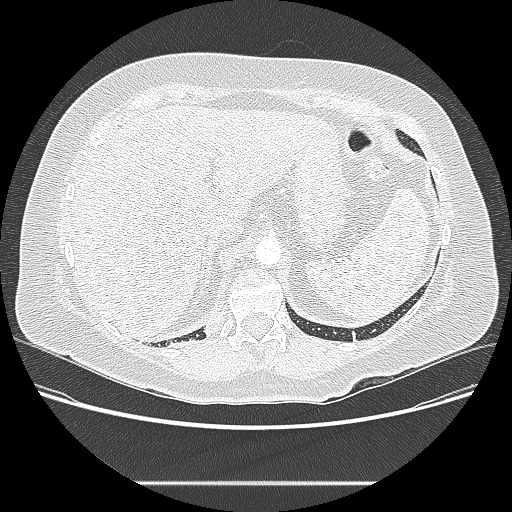
Axial slice 38 of 238 of a chest CT (slice 1 is the lowest), reconstructed with the LUNG kernel at 120 kVp; 1.25 mm slice thickness and 380 mm image width.
Pulmonary nodule outlined by three of the four readers, two of them on this slice; box left=204, top=317, right=222, bottom=337 (the union of the readers' outlines on this slice); longest diameter on this slice 17.9–18.6 mm across the two outlines. The readers' ratings, as ranges where they differ, for the whole nodule: texture 5/5 (solid), all three readers agreeing; margin from 4/5 to 5/5 (circumscribed) across the three readers; sphericity 3/5 (ovoid), all three readers agreeing; calcification absent, all three readers agreeing; internal structure soft tissue, all three readers agreeing; subtlety rated between 3 and 4 out of 5 by the three readers; malignancy likelihood 3/5, all three readers agreeing. Scale key (1–5): texture non-solid→solid, margin indistinct→circumscribed, sphericity linear→round, subtlety extremely subtle→obvious, malignancy likelihood highly unlikely→highly suspicious of cancer. Box edges are in pixels from the top-left corner of the image.